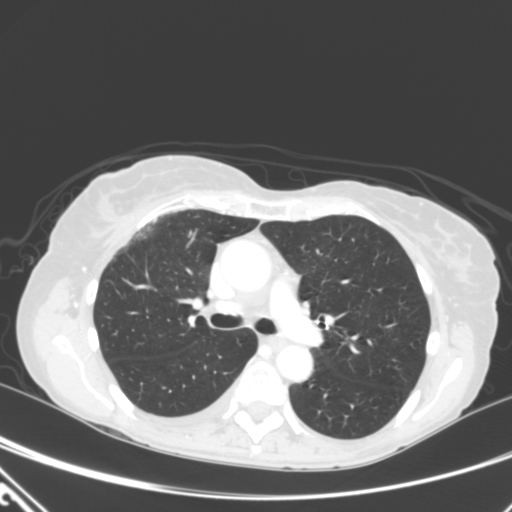
One axial slice (206 of 320, counting up from the lowest) of a chest CT acquired at 120 kVp with the B kernel; the image is 339 mm wide and the slice is 2.00 mm thick.
This slice carries no reader outline of a nodule 3 mm or larger.